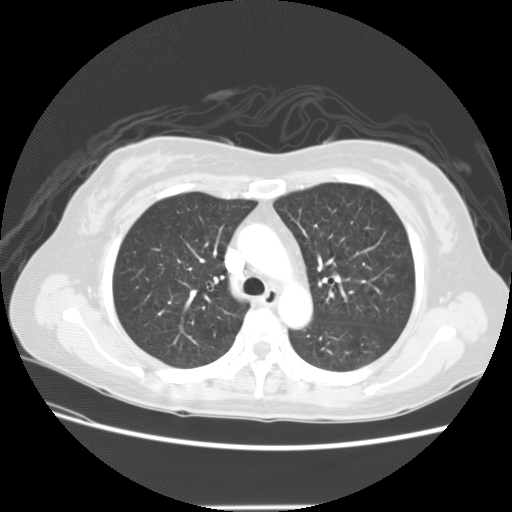
Slice 99/133 of a chest CT, counting up from the lowest; image width 360 mm, slice thickness 2.50 mm. No nodule 3 mm or larger was outlined here by any reader.
Scan settings: 120 kVp, STANDARD reconstruction kernel.